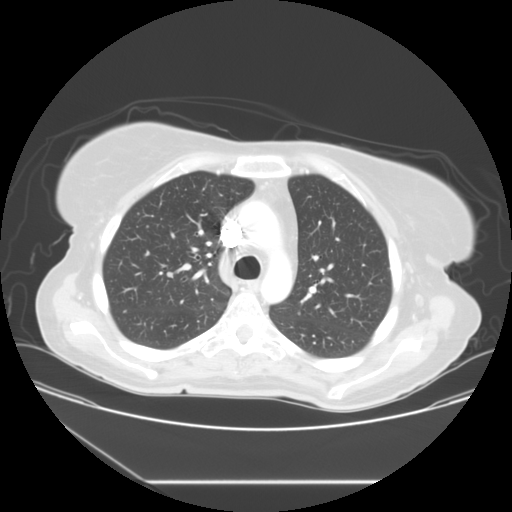
This is axial slice 86 of 117 (slice 1 is the lowest) of a chest CT; the image is 400 mm wide and the slice is 2.50 mm thick. Two pulmonary nodules are outlined on this slice; from the image's left to its right: (1) Pulmonary nodule outlined by one of the four readers; box left=167, top=272, right=174, bottom=278 (that reader's outline on this slice); longest diameter on this slice 6.6 mm. That reader's ratings, for the whole nodule: texture 5/5 (solid); margin 5/5 (circumscribed); sphericity 4/5; calcification absent; internal structure soft tissue; subtlety 2/5; malignancy likelihood 3/5. (2) Pulmonary nodule, outlined by three of the four readers, two of them on this slice. Box on this slice left=341, top=308, right=345, bottom=312, the union of the readers' outlines on this slice; median longest diameter on this slice 2.8 mm (readers' outlines 1.7–3.9 mm). Ratings, median across the readers with their spread, for the whole nodule: texture 5/5 (solid) from all three readers; margin 5/5 (circumscribed) at the median of three readers, spread 4/5 to 5/5 (circumscribed); sphericity 5/5 (round) from all three readers; calcification absent from all three readers; internal structure soft tissue, all three readers agreeing; subtlety 3/5 at the median of three readers, spread 2–3; median malignancy likelihood 3/5 (readers ranged 2–3). Scale key (1–5): texture non-solid→solid, margin indistinct→circumscribed, sphericity linear→round, subtlety extremely subtle→obvious, malignancy likelihood highly unlikely→highly suspicious of cancer. Box edges are in pixels from the top-left corner of the image.
Tube voltage 120 kVp; convolution kernel STANDARD.